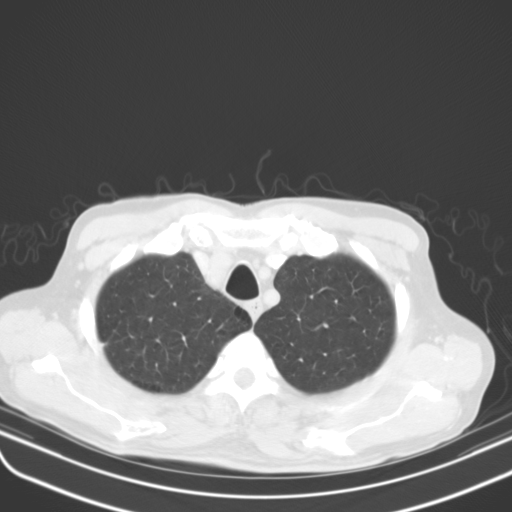
Axial slice 114 of 135 of a chest CT (slice 1 is the lowest), reconstructed with the B31s kernel at 130 kVp; 3.00 mm slice thickness and 364 mm image width.
Pulmonary nodule at left=102, top=342, right=109, bottom=346 (box = that reader's outline on this slice), outlined by one of the four readers; longest diameter on this slice 5.4 mm. Ratings by that reader, for the whole nodule: texture 5/5 (solid); margin 4/5; sphericity 3/5 (ovoid); calcification absent; internal structure soft tissue; subtlety 5/5; malignancy likelihood 3/5. Scale key (1–5): texture non-solid→solid, margin indistinct→circumscribed, sphericity linear→round, subtlety extremely subtle→obvious, malignancy likelihood highly unlikely→highly suspicious of cancer. Box edges are in pixels from the top-left corner of the image.